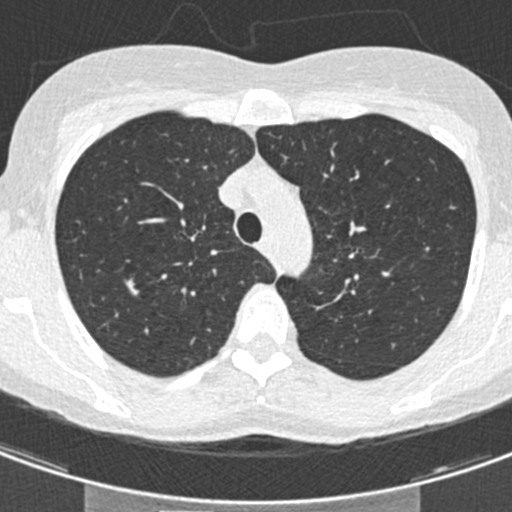
Axial chest CT slice 330 of 429 (counted from the lowest slice); tube voltage 120 kVp, convolution kernel B30f; slices 0.75 mm thick, image width 275 mm.
Pulmonary nodule at left=123, top=277, right=140, bottom=297 (box = the union of the readers' outlines on this slice), outlined by all four readers; median longest diameter on this slice 10.7 mm (readers' outlines 9.7–11.8 mm). Median ratings and the readers' spread, for the whole nodule: median texture 3.5/5 (readers ranged 3/5 (part-solid) to 4/5); median margin 3/5 (readers ranged 1/5 (indistinct) to 4/5); median sphericity 2.5/5 (readers ranged 2/5 to 5/5 (round)); calcification absent from all four readers; internal structure soft tissue from all four readers; median subtlety 4.5/5 (readers ranged 3–5); malignancy likelihood 3.5/5 at the median of four readers, spread 3–4. Scale key (1–5): texture non-solid→solid, margin indistinct→circumscribed, sphericity linear→round, subtlety extremely subtle→obvious, malignancy likelihood highly unlikely→highly suspicious of cancer. Box edges are in pixels from the top-left corner of the image.